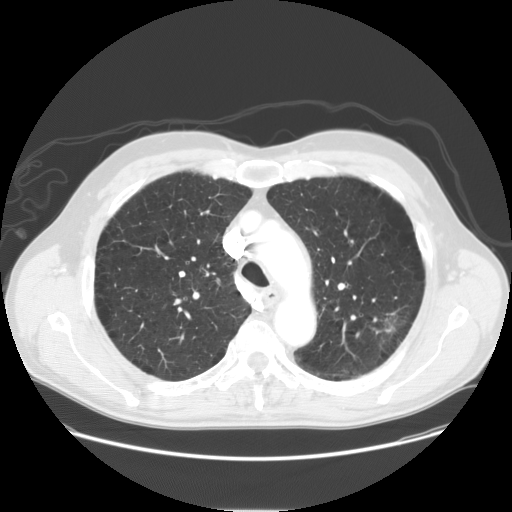
Slice 116/152 of a chest CT, counting up from the lowest; image width 400 mm, slice thickness 2.50 mm. Pulmonary nodule at left=383, top=317, right=400, bottom=336 (box = the one reader's outline on this slice), outlined by all four readers, one of them on this slice; longest diameter on this slice 15.8 mm. The readers' ratings, as ranges where they differ, for the whole nodule: texture from 4/5 to 5/5 (solid) across the four readers; margin from 3/5 to 4/5 across the four readers; sphericity from 3/5 (ovoid) to 5/5 (round) across the four readers; calcification absent, all four readers agreeing; internal structure soft tissue, all four readers agreeing; subtlety 5/5, all four readers agreeing; malignancy likelihood from 4/5 to 5/5 across the four readers. Scale key (1–5): texture non-solid→solid, margin indistinct→circumscribed, sphericity linear→round, subtlety extremely subtle→obvious, malignancy likelihood highly unlikely→highly suspicious of cancer. Box edges are in pixels from the top-left corner of the image.
Tube voltage 120 kVp; convolution kernel STANDARD.